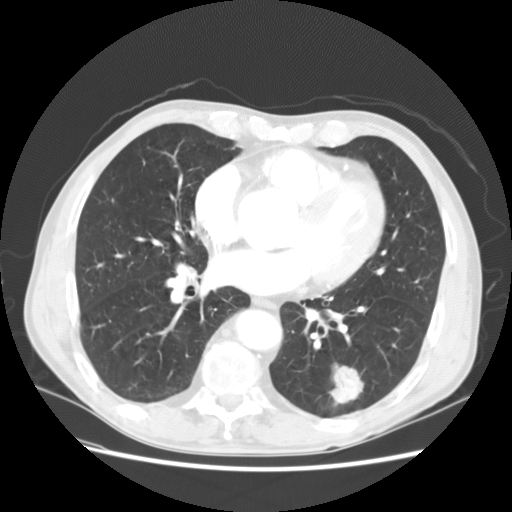
Slice 69/147 of a chest CT, counting up from the lowest; image width 360 mm, slice thickness 2.50 mm. Pulmonary nodule outlined by all four readers; box left=329, top=362, right=364, bottom=406 (the union of the readers' outlines on this slice); longest diameter on this slice 29.4 mm on average over the four outlines (26.5–30.9 mm). The readers' prevailing ratings and who disagreed, for the whole nodule: most readers (three of four) put texture at 5/5 (solid), others 3/5 (part-solid) (one); margin 4/5 by two of four readers; the rest gave 2/5 (one), 5/5 (circumscribed) (one); sphericity 5/5 (round) by two of four readers; the rest gave 3/5 (ovoid) (one), 4/5 (one); calcification absent from all four readers; internal structure soft tissue, all four readers agreeing; subtlety 5/5, all four readers agreeing; malignancy likelihood split among the readers: 3/5 (two), 5/5 (two). Scale key (1–5): texture non-solid→solid, margin indistinct→circumscribed, sphericity linear→round, subtlety extremely subtle→obvious, malignancy likelihood highly unlikely→highly suspicious of cancer. Box edges are in pixels from the top-left corner of the image.
Scan settings: 120 kVp, STANDARD reconstruction kernel.